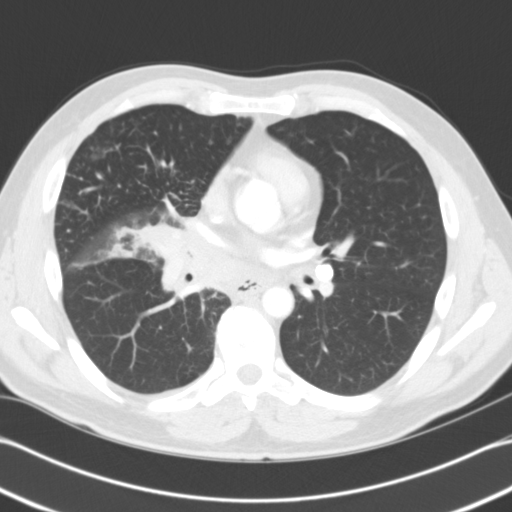
Axial chest CT slice 65 of 121 (counted from the lowest slice); 3.00 mm thick, image width 345 mm. Pulmonary nodule, outlined by one of the four readers. Box on this slice left=91, top=154, right=97, bottom=160, that reader's outline on this slice; longest diameter on this slice 5.7 mm. That reader's ratings, for the whole nodule: texture 3/5 (part-solid); margin 2/5; sphericity 3/5 (ovoid); calcification absent; internal structure soft tissue; subtlety 4/5; malignancy likelihood 2/5. Scale key (1–5): texture non-solid→solid, margin indistinct→circumscribed, sphericity linear→round, subtlety extremely subtle→obvious, malignancy likelihood highly unlikely→highly suspicious of cancer. Box edges are in pixels from the top-left corner of the image.
Scan settings: 120 kVp, B31f reconstruction kernel.